One axial slice (104 of 250, counting up from the lowest) of a chest CT acquired at 120 kVp with the BONE kernel; the image is 335 mm wide and the slice is 1.25 mm thick.
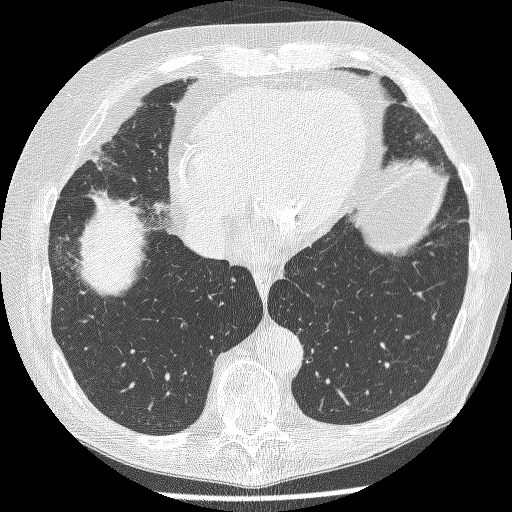
Pulmonary nodule, outlined by two of the four readers. Box on this slice left=230, top=277, right=235, bottom=283, the union of the readers' outlines on this slice; median longest diameter on this slice 4.3 mm (readers' outlines 4.2–4.4 mm). Ratings, median across the readers with their spread, for the whole nodule: texture 5/5 (solid) from both readers; margin 4.5/5 at the median of two readers, spread 4/5 to 5/5 (circumscribed); sphericity 3.5/5 at the median of two readers, spread 3/5 (ovoid) to 4/5; calcification absent from both readers; internal structure soft tissue from both readers; median subtlety 3/5 (readers ranged 2–4); malignancy likelihood 3/5 from both readers. Scale key (1–5): texture non-solid→solid, margin indistinct→circumscribed, sphericity linear→round, subtlety extremely subtle→obvious, malignancy likelihood highly unlikely→highly suspicious of cancer. Box edges are in pixels from the top-left corner of the image.